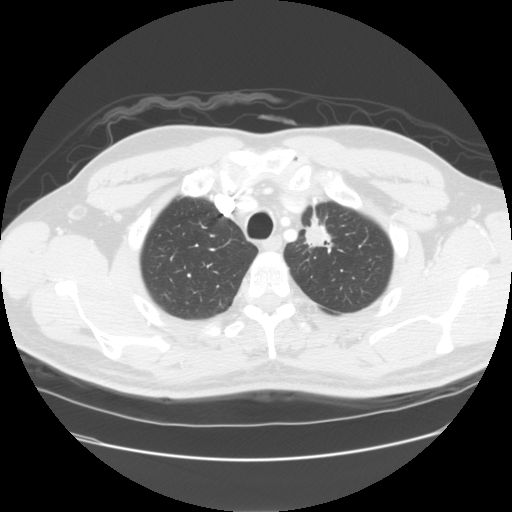
Chest CT, axial plane, 120 kVp, kernel STANDARD. Slice 118/137 from the bottom of the scan; thickness 2.50 mm; image width 380 mm.
Pulmonary nodule, outlined by all four readers. Box on this slice left=298, top=205, right=334, bottom=249, the union of the readers' outlines on this slice; median longest diameter on this slice 28.0 mm (readers' outlines 26.3–34.6 mm). Ratings, median across the readers with their spread, for the whole nodule: median texture 5/5 (solid) (readers ranged 4/5 to 5/5 (solid)); median margin 3.5/5 (readers ranged 2/5 to 4/5); sphericity 3.5/5 at the median of four readers, spread 3/5 (ovoid) to 5/5 (round); calcification absent from all four readers; internal structure soft tissue from all four readers; subtlety 5/5, all four readers agreeing; median malignancy likelihood 5/5 (readers ranged 4–5). Scale key (1–5): texture non-solid→solid, margin indistinct→circumscribed, sphericity linear→round, subtlety extremely subtle→obvious, malignancy likelihood highly unlikely→highly suspicious of cancer. Box edges are in pixels from the top-left corner of the image.